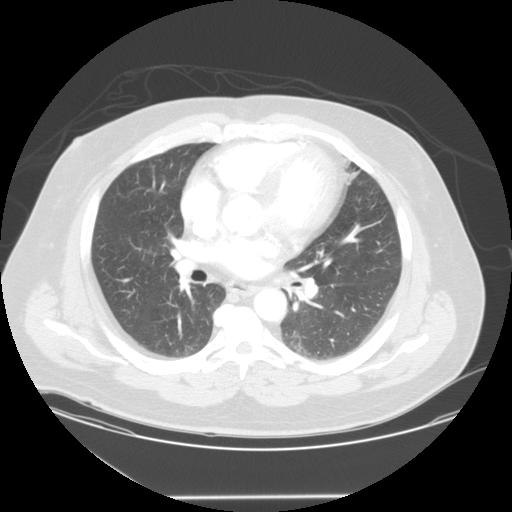
Axial chest CT slice 80 of 127 (counted from the lowest slice); tube voltage 120 kVp, convolution kernel STANDARD; slices 2.50 mm thick, image width 440 mm.
The readers outlined no nodule of 3 mm or more on this slice.